Chest CT, axial plane, 120 kVp, kernel B30f. Slice 69/192 from the bottom of the scan; thickness 2.00 mm; image width 340 mm.
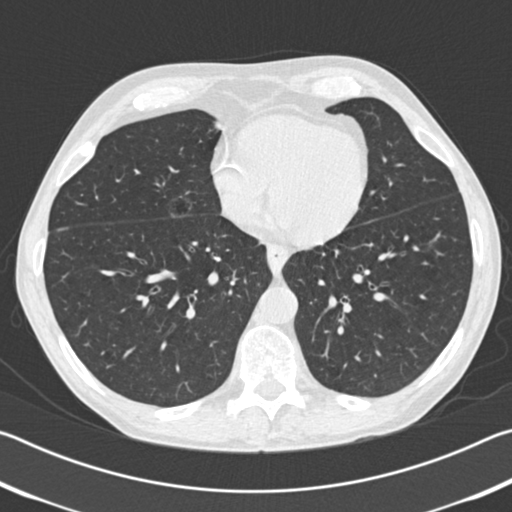
Pulmonary nodule, outlined by one of the four readers. Box on this slice left=170, top=197, right=191, bottom=215, that reader's outline on this slice; longest diameter on this slice 16.6 mm. That reader's ratings, for the whole nodule: texture 1/5 (non-solid); margin 2/5; sphericity 4/5; calcification absent; internal structure soft tissue; subtlety 2/5; malignancy likelihood 2/5. Scale key (1–5): texture non-solid→solid, margin indistinct→circumscribed, sphericity linear→round, subtlety extremely subtle→obvious, malignancy likelihood highly unlikely→highly suspicious of cancer. Box edges are in pixels from the top-left corner of the image.